Axial chest CT slice 304 of 413 (counted from the lowest slice); tube voltage 120 kVp, convolution kernel STANDARD; slices 1.25 mm thick, image width 320 mm.
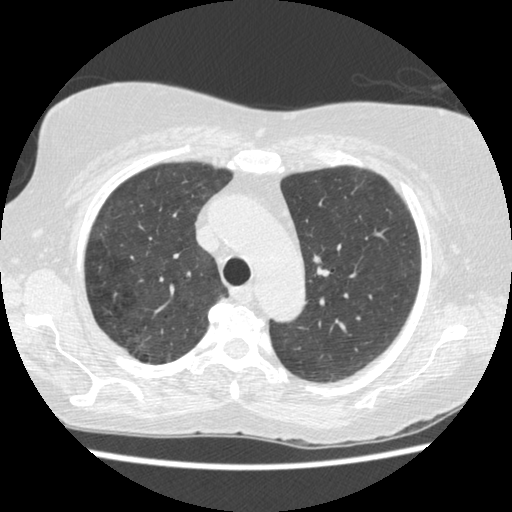
Pulmonary nodule, outlined by two of the four readers. Box on this slice left=313, top=255, right=321, bottom=264, the union of the readers' outlines on this slice; longest diameter on this slice 6.3 mm on average over the two outlines (5.0–7.5 mm). Ratings, by the readers' most common answer with dissent counted, for the whole nodule: texture 5/5 (solid), both readers agreeing; margin split among the readers: 3/5 (one), 5/5 (circumscribed) (one); sphericity split among the readers: 4/5 (one), 5/5 (round) (one); calcification absent from both readers; internal structure soft tissue from both readers; subtlety split among the readers: 2/5 (one), 3/5 (one); malignancy likelihood split among the readers: 3/5 (one), 4/5 (one). Scale key (1–5): texture non-solid→solid, margin indistinct→circumscribed, sphericity linear→round, subtlety extremely subtle→obvious, malignancy likelihood highly unlikely→highly suspicious of cancer. Box edges are in pixels from the top-left corner of the image.